Chest CT, axial plane, 120 kVp, kernel B30f. Slice 213/408 from the bottom of the scan; thickness 0.75 mm; image width 272 mm.
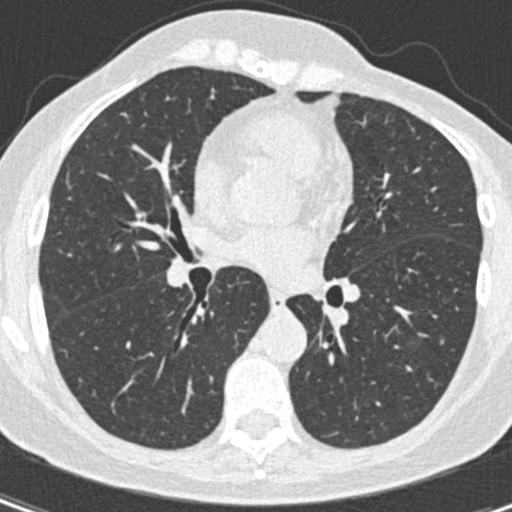
Pulmonary nodule, outlined by one of the four readers. Box on this slice left=439, top=340, right=444, bottom=346, that reader's outline on this slice; longest diameter on this slice 3.8 mm. That reader's ratings, for the whole nodule: texture 5/5 (solid); margin 5/5 (circumscribed); sphericity 5/5 (round); calcification absent; internal structure soft tissue; subtlety 5/5; malignancy likelihood 2/5. Scale key (1–5): texture non-solid→solid, margin indistinct→circumscribed, sphericity linear→round, subtlety extremely subtle→obvious, malignancy likelihood highly unlikely→highly suspicious of cancer. Box edges are in pixels from the top-left corner of the image.